Chest CT, axial plane, 120 kVp, kernel C. Slice 56/290 from the bottom of the scan; thickness 2.00 mm; image width 349 mm.
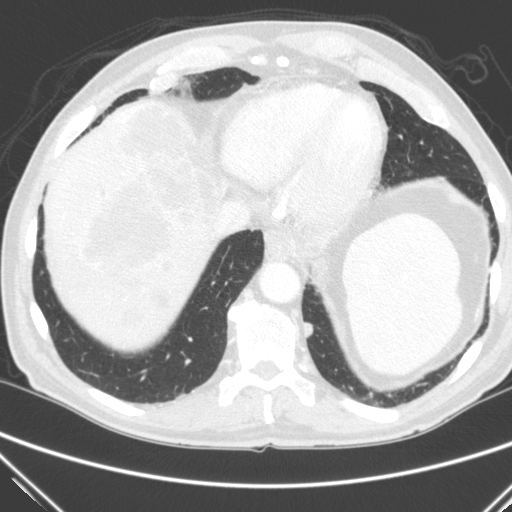
Pulmonary nodule outlined by all four readers; box left=303, top=322, right=313, bottom=338 (the union of the readers' outlines on this slice); longest diameter on this slice 10.4–11.1 mm across the four outlines. Ratings across the readers, for the whole nodule: texture 5/5 (solid), all four readers agreeing; margin from 4/5 to 5/5 (circumscribed) across the four readers; sphericity from 2/5 to 4/5 across the four readers; calcification absent, all four readers agreeing; internal structure soft tissue from all four readers; subtlety rated between 3 and 5 out of 5 by the four readers; malignancy likelihood from 3/5 to 4/5 across the four readers. Scale key (1–5): texture non-solid→solid, margin indistinct→circumscribed, sphericity linear→round, subtlety extremely subtle→obvious, malignancy likelihood highly unlikely→highly suspicious of cancer. Box edges are in pixels from the top-left corner of the image.